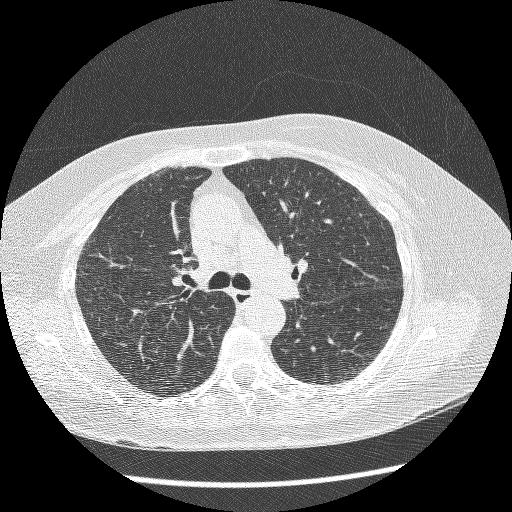
Axial slice 173 of 246 of a chest CT (slice 1 is the lowest), reconstructed with the BONE kernel at 120 kVp; 1.25 mm slice thickness and 334 mm image width.
The readers outlined no nodule of 3 mm or more on this slice.